Axial chest CT slice 103 of 172 (counted from the lowest slice); tube voltage 120 kVp, convolution kernel B30f; slices 2.00 mm thick, image width 310 mm.
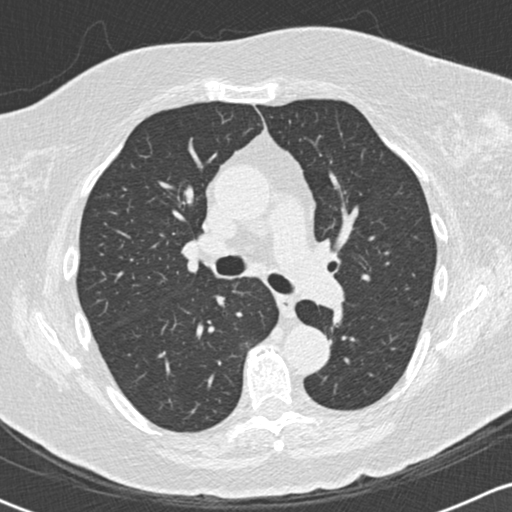
This slice carries no reader outline of a nodule 3 mm or larger.